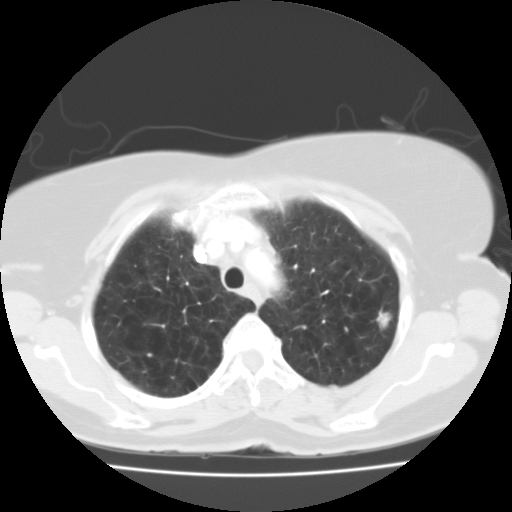
Chest CT, axial plane, 135 kVp, kernel FC01. Slice 97/118 from the bottom of the scan; thickness 3.00 mm; image width 340 mm.
Pulmonary nodule, outlined by all four readers. Box on this slice left=376, top=307, right=393, bottom=332, the union of the readers' outlines on this slice; the four outlines give a longest diameter on this slice between 11.6 and 16.7 mm. Ratings across the readers, for the whole nodule: texture 5/5 (solid), all four readers agreeing; margin from 3/5 to 5/5 (circumscribed) across the four readers; sphericity from 4/5 to 5/5 (round) across the four readers; calcification absent, all four readers agreeing; internal structure soft tissue, all four readers agreeing; subtlety 5/5, all four readers agreeing; malignancy likelihood 3–5/5 (the readers disagree). Scale key (1–5): texture non-solid→solid, margin indistinct→circumscribed, sphericity linear→round, subtlety extremely subtle→obvious, malignancy likelihood highly unlikely→highly suspicious of cancer. Box edges are in pixels from the top-left corner of the image.